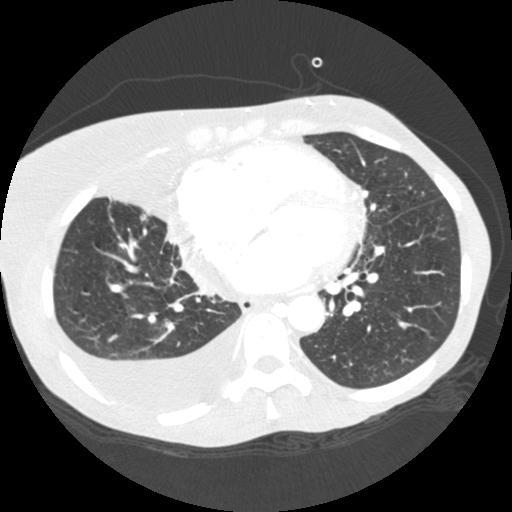
This is axial slice 98 of 238 (slice 1 is the lowest) of a chest CT; the image is 320 mm wide and the slice is 1.25 mm thick. Pulmonary nodule, outlined by two of the four readers. Box on this slice left=140, top=214, right=146, bottom=221, the union of the readers' outlines on this slice; median longest diameter on this slice 4.5 mm (readers' outlines 4.4–4.6 mm). Median ratings and the readers' spread, for the whole nodule: median texture 4.5/5 (readers ranged 4/5 to 5/5 (solid)); median margin 3.5/5 (readers ranged 3/5 to 4/5); sphericity 4/5 from both readers; calcification absent from both readers; internal structure soft tissue, both readers agreeing; median subtlety 3.5/5 (readers ranged 2–5); malignancy likelihood 3/5 from both readers. Scale key (1–5): texture non-solid→solid, margin indistinct→circumscribed, sphericity linear→round, subtlety extremely subtle→obvious, malignancy likelihood highly unlikely→highly suspicious of cancer. Box edges are in pixels from the top-left corner of the image.
Scan settings: 120 kVp, STANDARD reconstruction kernel.